One axial slice (232 of 321, counting up from the lowest) of a chest CT acquired at 120 kVp with the D kernel; the image is 285 mm wide and the slice is 2.00 mm thick.
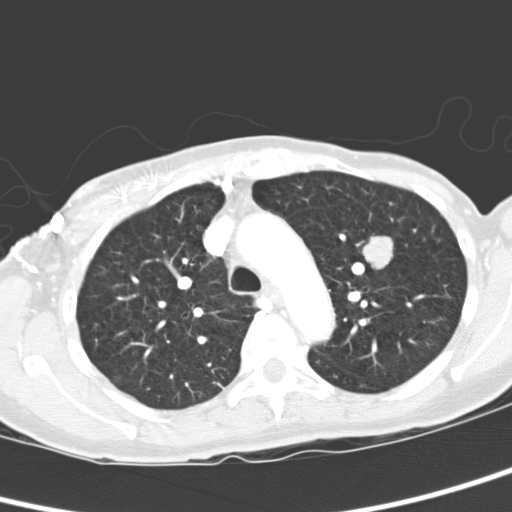
Pulmonary nodule at left=360, top=235, right=396, bottom=270 (box = the union of the readers' outlines on this slice), outlined by all four readers; longest diameter on this slice 19.8 mm on average over the four outlines (18.7–21.1 mm). Ratings, by the readers' most common answer with dissent counted, for the whole nodule: texture 5/5 (solid), all four readers agreeing; margin 5/5 (circumscribed) from all four readers; sphericity split among the readers: 4/5 (two), 5/5 (round) (two); calcification absent from all four readers; internal structure soft tissue from all four readers; subtlety 5/5, all four readers agreeing; malignancy likelihood 5/5 by two of four readers; the rest gave 2/5 (one), 3/5 (one). Scale key (1–5): texture non-solid→solid, margin indistinct→circumscribed, sphericity linear→round, subtlety extremely subtle→obvious, malignancy likelihood highly unlikely→highly suspicious of cancer. Box edges are in pixels from the top-left corner of the image.